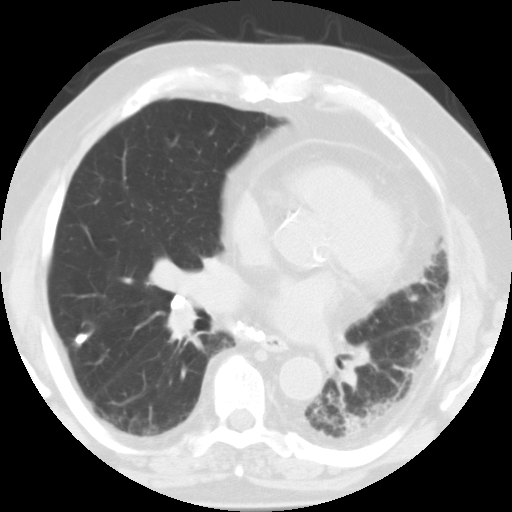
This is axial slice 60 of 113 (slice 1 is the lowest) of a chest CT; the image is 326 mm wide and the slice is 3.00 mm thick. Pulmonary nodule, outlined by three of the four readers. Box on this slice left=74, top=333, right=89, bottom=346, the union of the readers' outlines on this slice; median longest diameter on this slice 9.1 mm (readers' outlines 8.3–10.5 mm). Median ratings and the readers' spread, for the whole nodule: texture 5/5 (solid) at the median of three readers, spread 4/5 to 5/5 (solid); margin 5/5 (circumscribed) at the median of three readers, spread 1/5 (indistinct) to 5/5 (circumscribed); sphericity 4/5 at the median of three readers, spread 3/5 (ovoid) to 4/5; calcification solid calcification, all three readers agreeing; internal structure soft tissue, all three readers agreeing; subtlety 5/5 at the median of three readers, spread 4–5; malignancy likelihood 1/5, all three readers agreeing. Scale key (1–5): texture non-solid→solid, margin indistinct→circumscribed, sphericity linear→round, subtlety extremely subtle→obvious, malignancy likelihood highly unlikely→highly suspicious of cancer. Box edges are in pixels from the top-left corner of the image.
Scan settings: 135 kVp, FC01 reconstruction kernel.